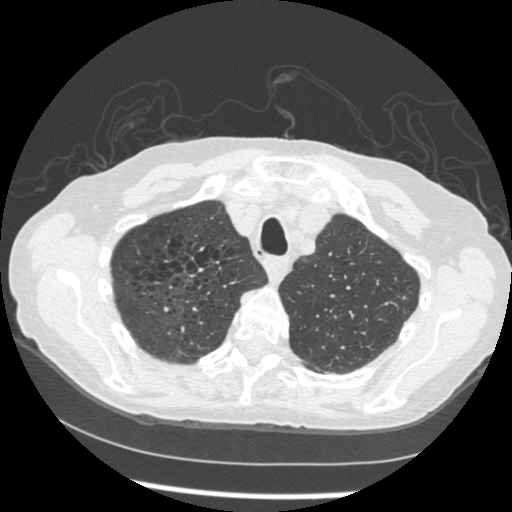
Axial chest CT slice 379 of 461 (counted from the lowest slice); tube voltage 120 kVp, convolution kernel STANDARD; slices 1.25 mm thick, image width 330 mm.
Pulmonary nodule at left=401, top=296, right=407, bottom=301 (box = the union of the readers' outlines on this slice), outlined by all four readers, three of them on this slice; median longest diameter on this slice 2.9 mm (readers' outlines 0.9–4.3 mm). Ratings, median across the readers with their spread, for the whole nodule: texture 5/5 (solid) at the median of four readers, spread 3/5 (part-solid) to 5/5 (solid); median margin 4/5 (readers ranged 2/5 to 5/5 (circumscribed)); sphericity 4/5 at the median of four readers, spread 2/5 to 5/5 (round); calcification absent from all four readers; internal structure soft tissue, all four readers agreeing; median subtlety 4.5/5 (readers ranged 3–5); median malignancy likelihood 3/5 (readers ranged 2–4). Scale key (1–5): texture non-solid→solid, margin indistinct→circumscribed, sphericity linear→round, subtlety extremely subtle→obvious, malignancy likelihood highly unlikely→highly suspicious of cancer. Box edges are in pixels from the top-left corner of the image.